Axial chest CT slice 55 of 458 (counted from the lowest slice); tube voltage 120 kVp, convolution kernel STANDARD; slices 1.25 mm thick, image width 320 mm.
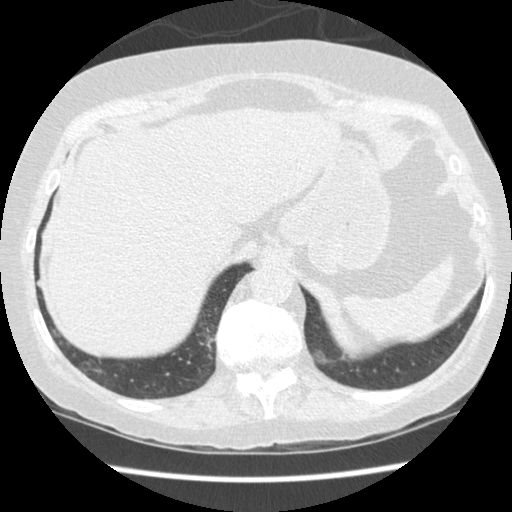
Pulmonary nodule outlined by one of the four readers; box left=36, top=281, right=40, bottom=287 (that reader's outline on this slice); longest diameter on this slice 4.0 mm. That reader's ratings, for the whole nodule: texture 5/5 (solid); margin 4/5; sphericity 3/5 (ovoid); calcification absent; internal structure soft tissue; subtlety 3/5; malignancy likelihood 1/5. Scale key (1–5): texture non-solid→solid, margin indistinct→circumscribed, sphericity linear→round, subtlety extremely subtle→obvious, malignancy likelihood highly unlikely→highly suspicious of cancer. Box edges are in pixels from the top-left corner of the image.